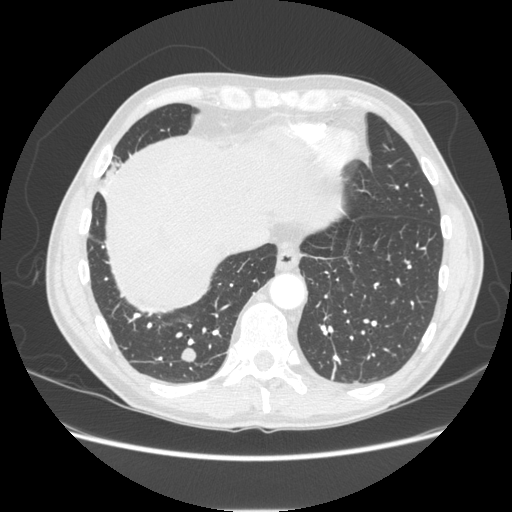
One axial slice (66 of 253, counting up from the lowest) of a chest CT acquired at 120 kVp with the STANDARD kernel; the image is 380 mm wide and the slice is 1.25 mm thick.
Pulmonary nodule at left=181, top=347, right=196, bottom=362 (box = the union of the readers' outlines on this slice), outlined by all four readers; longest diameter on this slice 12.1 mm on average over the four outlines (11.7–12.4 mm). Ratings, by the readers' most common answer with dissent counted, for the whole nodule: texture 5/5 (solid) from all four readers; margin 5/5 (circumscribed) from all four readers; most readers (three of four) put sphericity at 5/5 (round), others 4/5 (one); calcification absent from all four readers; internal structure soft tissue, all four readers agreeing; subtlety 5/5 by two of four readers; the rest gave 3/5 (one), 4/5 (one); malignancy likelihood split among the readers: 2/5 (one), 3/5 (one), 4/5 (one), 5/5 (one). Scale key (1–5): texture non-solid→solid, margin indistinct→circumscribed, sphericity linear→round, subtlety extremely subtle→obvious, malignancy likelihood highly unlikely→highly suspicious of cancer. Box edges are in pixels from the top-left corner of the image.